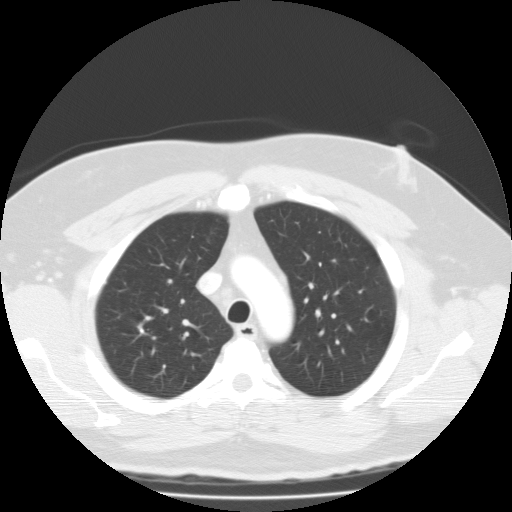
Axial chest CT slice 97 of 126 (counted from the lowest slice); tube voltage 135 kVp, convolution kernel FC01; slices 3.00 mm thick, image width 381 mm.
Pulmonary nodule outlined by one of the four readers; box left=138, top=323, right=143, bottom=332 (that reader's outline on this slice); longest diameter on this slice 7.7 mm. That reader's ratings, for the whole nodule: texture 5/5 (solid); margin 5/5 (circumscribed); sphericity 4/5; calcification central calcification; internal structure soft tissue; subtlety 5/5; malignancy likelihood 1/5. Scale key (1–5): texture non-solid→solid, margin indistinct→circumscribed, sphericity linear→round, subtlety extremely subtle→obvious, malignancy likelihood highly unlikely→highly suspicious of cancer. Box edges are in pixels from the top-left corner of the image.